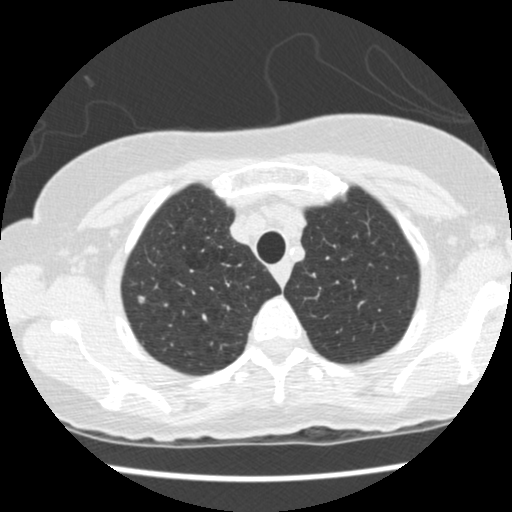
One axial slice (384 of 458, counting up from the lowest) of a chest CT acquired at 120 kVp with the STANDARD kernel; the image is 300 mm wide and the slice is 1.25 mm thick.
Pulmonary nodule, outlined by all four readers. Box on this slice left=136, top=295, right=145, bottom=304, the union of the readers' outlines on this slice; median longest diameter on this slice 5.3 mm (readers' outlines 4.7–6.0 mm). Ratings, median across the readers with their spread, for the whole nodule: median texture 4.5/5 (readers ranged 4/5 to 5/5 (solid)); margin 3.5/5 at the median of four readers, spread 3/5 to 4/5; sphericity 4/5 at the median of four readers, spread 4/5 to 5/5 (round); calcification absent, all four readers agreeing; internal structure soft tissue, all four readers agreeing; median subtlety 3.5/5 (readers ranged 3–5); malignancy likelihood 2.5/5 at the median of four readers, spread 2–4. Scale key (1–5): texture non-solid→solid, margin indistinct→circumscribed, sphericity linear→round, subtlety extremely subtle→obvious, malignancy likelihood highly unlikely→highly suspicious of cancer. Box edges are in pixels from the top-left corner of the image.